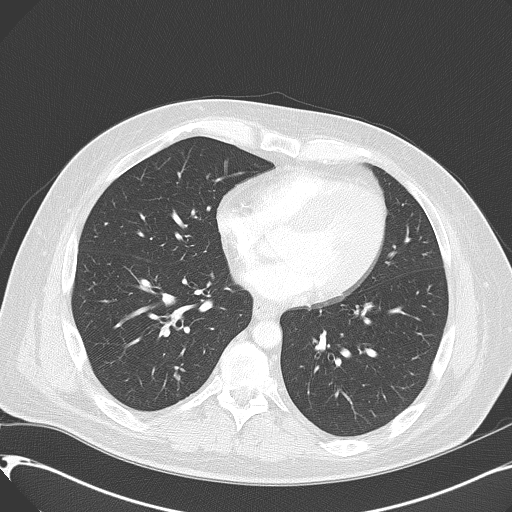
Axial slice 235 of 416 of a chest CT (slice 1 is the lowest), reconstructed with the B70f kernel at 120 kVp; 2.00 mm slice thickness and 370 mm image width.
Pulmonary nodule at left=174, top=371, right=180, bottom=380 (box = that reader's outline on this slice), outlined by one of the four readers; longest diameter on this slice 7.4 mm. Ratings by that reader, for the whole nodule: texture 1/5 (non-solid); margin 2/5; sphericity 5/5 (round); calcification absent; internal structure soft tissue; subtlety 1/5; malignancy likelihood 2/5. Scale key (1–5): texture non-solid→solid, margin indistinct→circumscribed, sphericity linear→round, subtlety extremely subtle→obvious, malignancy likelihood highly unlikely→highly suspicious of cancer. Box edges are in pixels from the top-left corner of the image.